Chest CT, axial plane, 120 kVp, kernel B70f. Slice 270/368 from the bottom of the scan; thickness 2.00 mm; image width 319 mm.
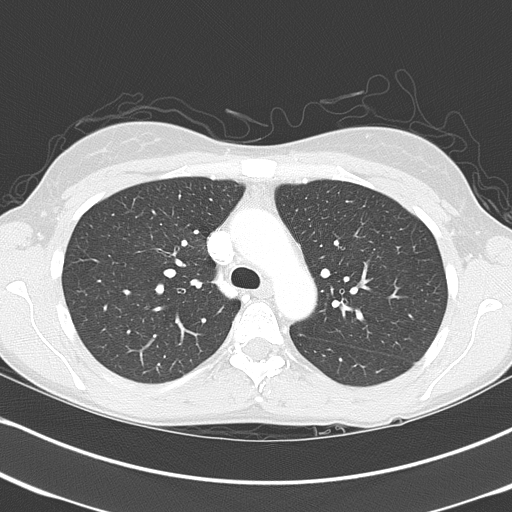
None of the four readers outlined a nodule of 3 mm or more on this slice.